Axial chest CT slice 211 of 558 (counted from the lowest slice); tube voltage 120 kVp, convolution kernel B30f; slices 0.75 mm thick, image width 332 mm.
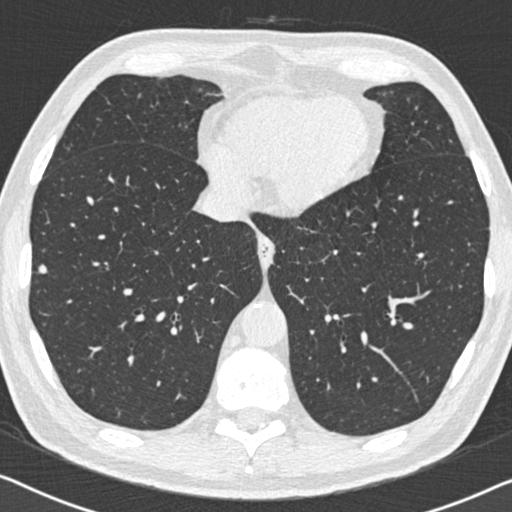
Pulmonary nodule, outlined by all four readers. Box on this slice left=38, top=264, right=48, bottom=274, the union of the readers' outlines on this slice; longest diameter on this slice 6.2 mm on average over the four outlines (5.2–7.0 mm). Ratings, by the readers' most common answer with dissent counted, for the whole nodule: texture 5/5 (solid) from all four readers; margin split among the readers: 4/5 (two), 5/5 (circumscribed) (two); sphericity 5/5 (round), all four readers agreeing; calcification absent from all four readers; internal structure soft tissue, all four readers agreeing; subtlety 4/5 by two of four readers; the rest gave 3/5 (one), 5/5 (one); malignancy likelihood 2/5 by two of four readers; the rest gave 3/5 (one), 4/5 (one). Scale key (1–5): texture non-solid→solid, margin indistinct→circumscribed, sphericity linear→round, subtlety extremely subtle→obvious, malignancy likelihood highly unlikely→highly suspicious of cancer. Box edges are in pixels from the top-left corner of the image.